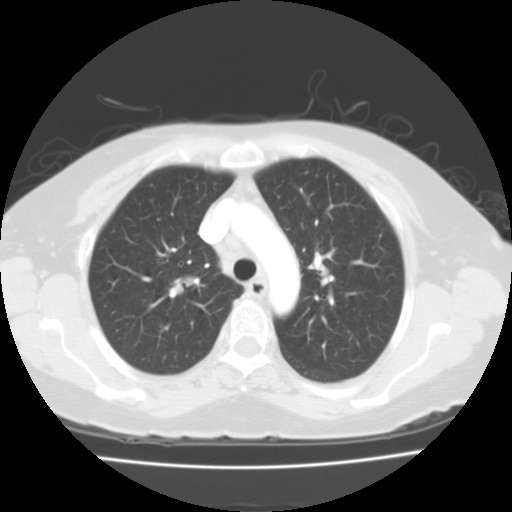
One axial slice (79 of 109, counting up from the lowest) of a chest CT acquired at 135 kVp with the FC01 kernel; the image is 344 mm wide and the slice is 3.00 mm thick.
Pulmonary nodule outlined by one of the four readers; box left=182, top=275, right=195, bottom=286 (that reader's outline on this slice); longest diameter on this slice 9.1 mm. Ratings by that reader, for the whole nodule: texture 5/5 (solid); margin 4/5; sphericity 3/5 (ovoid); calcification absent; internal structure soft tissue; subtlety 5/5; malignancy likelihood 3/5. Scale key (1–5): texture non-solid→solid, margin indistinct→circumscribed, sphericity linear→round, subtlety extremely subtle→obvious, malignancy likelihood highly unlikely→highly suspicious of cancer. Box edges are in pixels from the top-left corner of the image.